One axial slice (123 of 239, counting up from the lowest) of a chest CT acquired at 120 kVp with the BONE kernel; the image is 407 mm wide and the slice is 1.25 mm thick.
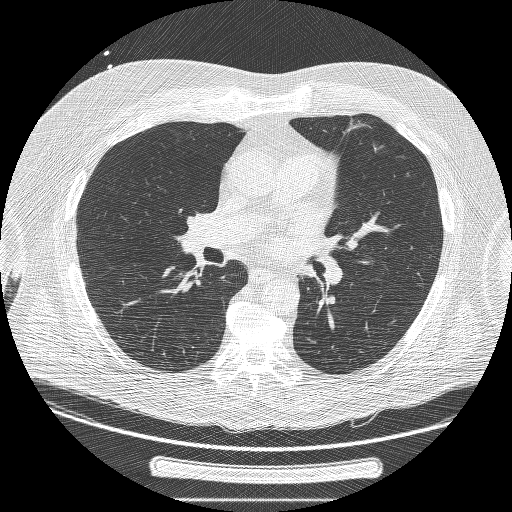
Pulmonary nodule, outlined by two of the four readers, one of them on this slice. Box on this slice left=344, top=118, right=369, bottom=134, the one reader's outline on this slice; longest diameter on this slice 21.1 mm. Ratings, median across the readers with their spread, for the whole nodule: texture 4/5 at the median of two readers, spread 3/5 (part-solid) to 5/5 (solid); median margin 2/5 (readers ranged 1/5 (indistinct) to 3/5); median sphericity 2/5 (readers ranged 1/5 (linear) to 3/5 (ovoid)); calcification absent from both readers; internal structure soft tissue, both readers agreeing; subtlety 5/5, both readers agreeing; malignancy likelihood 5/5, both readers agreeing. Scale key (1–5): texture non-solid→solid, margin indistinct→circumscribed, sphericity linear→round, subtlety extremely subtle→obvious, malignancy likelihood highly unlikely→highly suspicious of cancer. Box edges are in pixels from the top-left corner of the image.